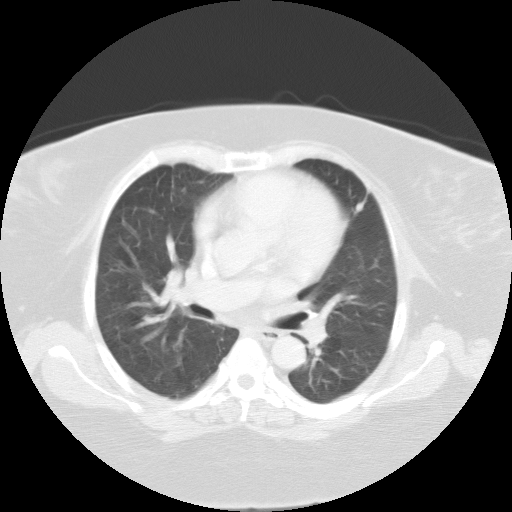
Chest CT, axial plane, 135 kVp, kernel FC01. Slice 68/102 from the bottom of the scan; thickness 3.00 mm; image width 414 mm.
Pulmonary nodule at left=355, top=202, right=365, bottom=213 (box = the union of the readers' outlines on this slice), outlined by three of the four readers; longest diameter on this slice 9.8 mm on average over the three outlines (9.0–11.0 mm). The readers' prevailing ratings and who disagreed, for the whole nodule: most readers (two of three) put texture at 5/5 (solid), others 4/5 (one); most readers (two of three) put margin at 4/5, others 3/5 (one); most readers (two of three) put sphericity at 3/5 (ovoid), others 4/5 (one); calcification absent from all three readers; internal structure soft tissue, all three readers agreeing; subtlety 3/5 by two of three readers; the rest gave 4/5 (one); malignancy likelihood 3/5, all three readers agreeing. Scale key (1–5): texture non-solid→solid, margin indistinct→circumscribed, sphericity linear→round, subtlety extremely subtle→obvious, malignancy likelihood highly unlikely→highly suspicious of cancer. Box edges are in pixels from the top-left corner of the image.